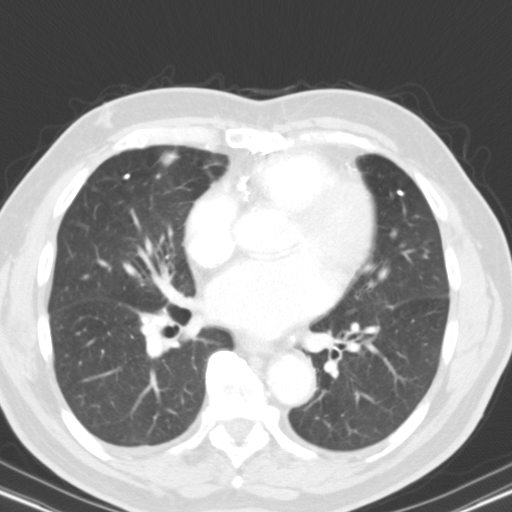
Axial slice 58 of 116 of a chest CT (slice 1 is the lowest), reconstructed with the B31s kernel at 130 kVp; 3.00 mm slice thickness and 342 mm image width.
Two pulmonary nodules on this slice, listed from the image's left to its right. (1) Pulmonary nodule at left=157, top=175, right=160, bottom=178 (box = the union of the readers' outlines on this slice), outlined by two of the four readers; median longest diameter on this slice 2.8 mm (readers' outlines 2.8 mm). Median ratings and the readers' spread, for the whole nodule: texture 5/5 (solid), both readers agreeing; margin 4.5/5 at the median of two readers, spread 4/5 to 5/5 (circumscribed); median sphericity 4.5/5 (readers ranged 4/5 to 5/5 (round)); calcification solid calcification, both readers agreeing; internal structure soft tissue from both readers; subtlety 4.5/5 at the median of two readers, spread 4–5; malignancy likelihood 1/5 from both readers. (2) Pulmonary nodule outlined by one of the four readers; box left=159, top=151, right=180, bottom=167 (that reader's outline on this slice); longest diameter on this slice 14.3 mm. That reader's ratings, for the whole nodule: texture 3/5 (part-solid); margin 2/5; sphericity 3/5 (ovoid); calcification absent; internal structure soft tissue; subtlety 4/5; malignancy likelihood 3/5. Scale key (1–5): texture non-solid→solid, margin indistinct→circumscribed, sphericity linear→round, subtlety extremely subtle→obvious, malignancy likelihood highly unlikely→highly suspicious of cancer. Box edges are in pixels from the top-left corner of the image.